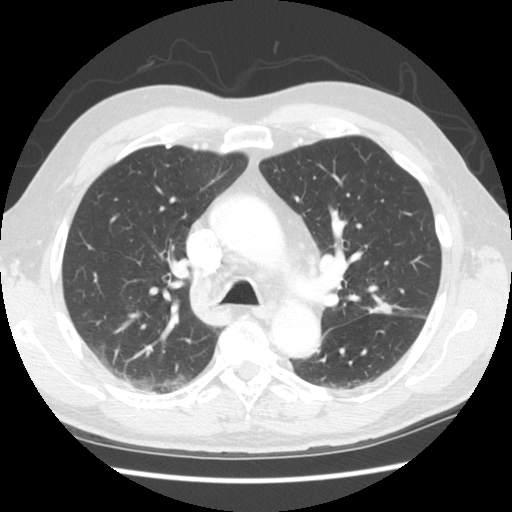
Chest CT, axial plane, 120 kVp, kernel STANDARD. Slice 171/258 from the bottom of the scan; thickness 2.50 mm; image width 340 mm.
Pulmonary nodule outlined by all four readers; box left=366, top=302, right=392, bottom=314 (the union of the readers' outlines on this slice); median longest diameter on this slice 16.2 mm (readers' outlines 15.1–17.6 mm). Median ratings and the readers' spread, for the whole nodule: texture 5/5 (solid) from all four readers; margin 3.5/5 at the median of four readers, spread 3/5 to 4/5; sphericity 3/5 (ovoid) at the median of four readers, spread 2/5 to 4/5; calcification absent from all four readers; internal structure soft tissue from all four readers; subtlety 5/5, all four readers agreeing; median malignancy likelihood 5/5 (readers ranged 3–5). Scale key (1–5): texture non-solid→solid, margin indistinct→circumscribed, sphericity linear→round, subtlety extremely subtle→obvious, malignancy likelihood highly unlikely→highly suspicious of cancer. Box edges are in pixels from the top-left corner of the image.